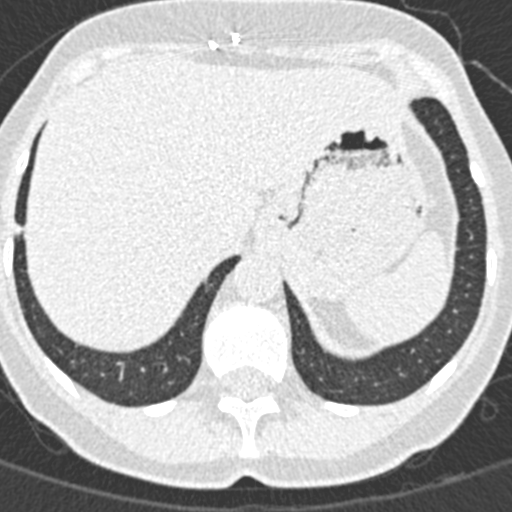
One axial slice (50 of 376, counting up from the lowest) of a chest CT acquired at 120 kVp with the B30f kernel; the image is 236 mm wide and the slice is 0.75 mm thick.
Pulmonary nodule, outlined by all four readers. Box on this slice left=12, top=223, right=23, bottom=236, the union of the readers' outlines on this slice; median longest diameter on this slice 5.6 mm (readers' outlines 5.0–6.4 mm). Ratings, median across the readers with their spread, for the whole nodule: texture 5/5 (solid) at the median of four readers, spread 4/5 to 5/5 (solid); margin 4.5/5 at the median of four readers, spread 4/5 to 5/5 (circumscribed); sphericity 3.5/5 at the median of four readers, spread 3/5 (ovoid) to 4/5; calcification absent, all four readers agreeing; internal structure soft tissue, all four readers agreeing; subtlety 5/5 at the median of four readers, spread 3–5; median malignancy likelihood 3/5 (readers ranged 2–4). Scale key (1–5): texture non-solid→solid, margin indistinct→circumscribed, sphericity linear→round, subtlety extremely subtle→obvious, malignancy likelihood highly unlikely→highly suspicious of cancer. Box edges are in pixels from the top-left corner of the image.